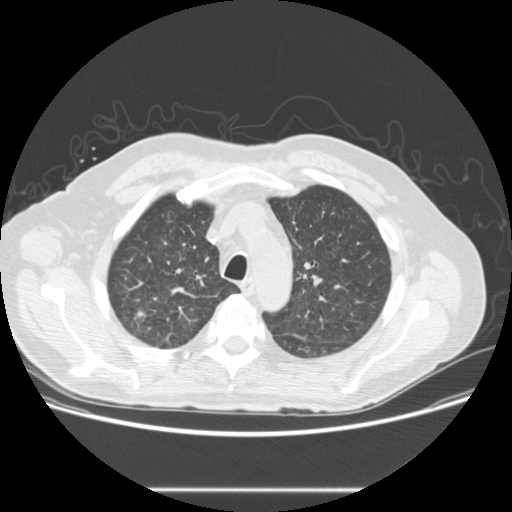
Axial chest CT slice 204 of 273 (counted from the lowest slice); tube voltage 120 kVp, convolution kernel STANDARD; slices 1.25 mm thick, image width 379 mm.
Pulmonary nodule, outlined by all four readers. Box on this slice left=134, top=311, right=146, bottom=319, the union of the readers' outlines on this slice; median longest diameter on this slice 6.6 mm (readers' outlines 5.0–9.4 mm). Median ratings and the readers' spread, for the whole nodule: median texture 4.5/5 (readers ranged 4/5 to 5/5 (solid)); median margin 3.5/5 (readers ranged 2/5 to 4/5); median sphericity 3.5/5 (readers ranged 3/5 (ovoid) to 4/5); calcification absent from all four readers; internal structure soft tissue, all four readers agreeing; subtlety 4/5 at the median of four readers, spread 3–4; median malignancy likelihood 3.5/5 (readers ranged 3–5). Scale key (1–5): texture non-solid→solid, margin indistinct→circumscribed, sphericity linear→round, subtlety extremely subtle→obvious, malignancy likelihood highly unlikely→highly suspicious of cancer. Box edges are in pixels from the top-left corner of the image.